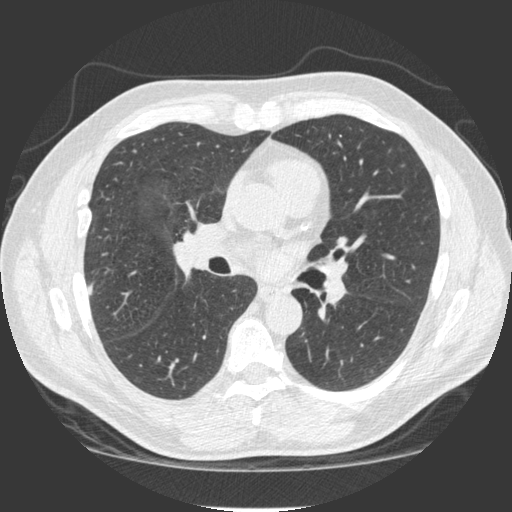
One axial slice (117 of 241, counting up from the lowest) of a chest CT acquired at 120 kVp with the STANDARD kernel; the image is 350 mm wide and the slice is 1.25 mm thick.
This slice carries no reader outline of a nodule 3 mm or larger.